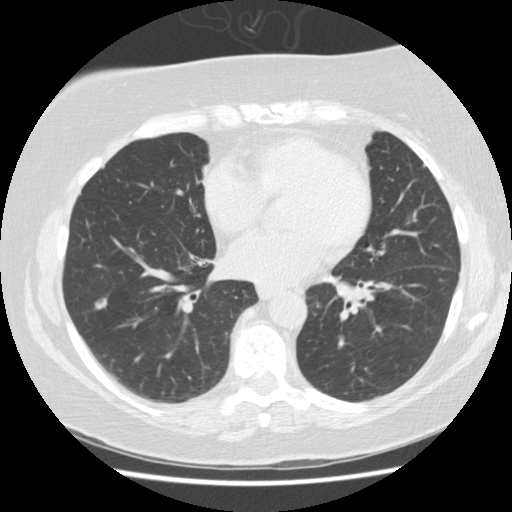
Axial chest CT slice 57 of 140 (counted from the lowest slice); tube voltage 120 kVp, convolution kernel STANDARD; slices 2.50 mm thick, image width 340 mm.
Pulmonary nodule, outlined by all four readers. Box on this slice left=94, top=297, right=108, bottom=311, the union of the readers' outlines on this slice; longest diameter on this slice 9.6–11.1 mm across the four outlines. The readers' ratings, as ranges where they differ, for the whole nodule: texture from 1/5 (non-solid) to 4/5 across the four readers; margin from 3/5 to 5/5 (circumscribed) across the four readers; sphericity from 3/5 (ovoid) to 4/5 across the four readers; calcification absent from all four readers; internal structure soft tissue from all four readers; subtlety 3–4/5 (the readers disagree); malignancy likelihood 2–4/5 (the readers disagree). Scale key (1–5): texture non-solid→solid, margin indistinct→circumscribed, sphericity linear→round, subtlety extremely subtle→obvious, malignancy likelihood highly unlikely→highly suspicious of cancer. Box edges are in pixels from the top-left corner of the image.